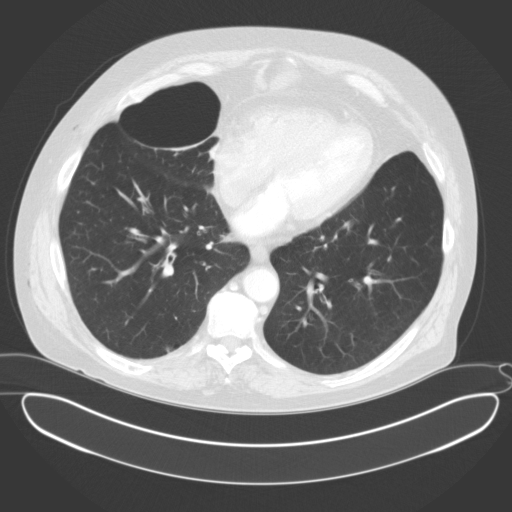
Axial slice 82 of 153 of a chest CT (slice 1 is the lowest), reconstructed with the B31f kernel at 120 kVp; 3.00 mm slice thickness and 428 mm image width.
Pulmonary nodule outlined by three of the four readers, two of them on this slice; box left=165, top=347, right=171, bottom=353 (the union of the readers' outlines on this slice); longest diameter on this slice 5.5 mm on average over the two outlines (4.9–6.0 mm). Ratings, by the readers' most common answer with dissent counted, for the whole nodule: texture 4/5 by two of three readers; the rest gave 5/5 (solid) (one); margin 3/5 by two of three readers; the rest gave 4/5 (one); most readers (two of three) put sphericity at 3/5 (ovoid), others 4/5 (one); calcification absent from all three readers; internal structure soft tissue from all three readers; subtlety split among the readers: 3/5 (one), 4/5 (one), 5/5 (one); malignancy likelihood split among the readers: 1/5 (one), 3/5 (one), 4/5 (one). Scale key (1–5): texture non-solid→solid, margin indistinct→circumscribed, sphericity linear→round, subtlety extremely subtle→obvious, malignancy likelihood highly unlikely→highly suspicious of cancer. Box edges are in pixels from the top-left corner of the image.